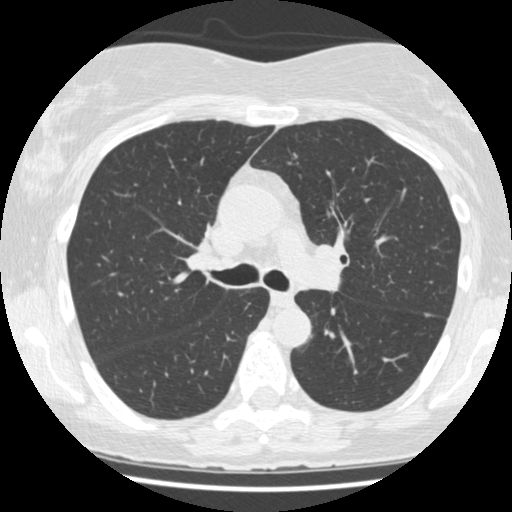
Chest CT, axial plane, 120 kVp, kernel STANDARD. Slice 294/477 from the bottom of the scan; thickness 1.25 mm; image width 320 mm.
Pulmonary nodule, outlined by three of the four readers. Box on this slice left=424, top=312, right=433, bottom=318, the union of the readers' outlines on this slice; longest diameter on this slice 4.1 mm on average over the three outlines (1.8–6.4 mm). The readers' prevailing ratings and who disagreed, for the whole nodule: texture 5/5 (solid), all three readers agreeing; margin 5/5 (circumscribed) from all three readers; sphericity 4/5 by two of three readers; the rest gave 5/5 (round) (one); calcification absent, all three readers agreeing; internal structure soft tissue, all three readers agreeing; subtlety 5/5 by two of three readers; the rest gave 3/5 (one); malignancy likelihood split among the readers: 1/5 (one), 2/5 (one), 3/5 (one). Scale key (1–5): texture non-solid→solid, margin indistinct→circumscribed, sphericity linear→round, subtlety extremely subtle→obvious, malignancy likelihood highly unlikely→highly suspicious of cancer. Box edges are in pixels from the top-left corner of the image.